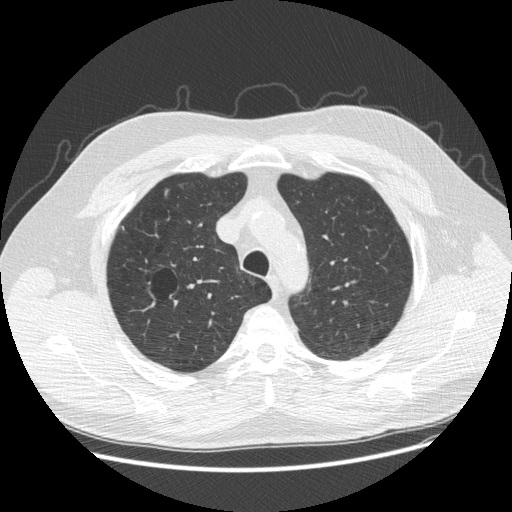
This is axial slice 381 of 481 (slice 1 is the lowest) of a chest CT; the image is 380 mm wide and the slice is 1.25 mm thick. Pulmonary nodule outlined by two of the four readers; box left=164, top=188, right=170, bottom=198 (the union of the readers' outlines on this slice); the two outlines give a longest diameter on this slice between 7.6 and 8.0 mm. Ratings across the readers, for the whole nodule: texture from 3/5 (part-solid) to 4/5 across the two readers; margin from 2/5 to 4/5 across the two readers; sphericity from 2/5 to 3/5 (ovoid) across the two readers; calcification absent from both readers; internal structure soft tissue, both readers agreeing; subtlety rated between 1 and 3 out of 5 by the two readers; malignancy likelihood rated between 2 and 4 out of 5 by the two readers. Scale key (1–5): texture non-solid→solid, margin indistinct→circumscribed, sphericity linear→round, subtlety extremely subtle→obvious, malignancy likelihood highly unlikely→highly suspicious of cancer. Box edges are in pixels from the top-left corner of the image.
Acquired at 120 kVp and reconstructed with the STANDARD kernel.